One axial slice (171 of 265, counting up from the lowest) of a chest CT acquired at 120 kVp with the BONE kernel; the image is 340 mm wide and the slice is 1.25 mm thick.
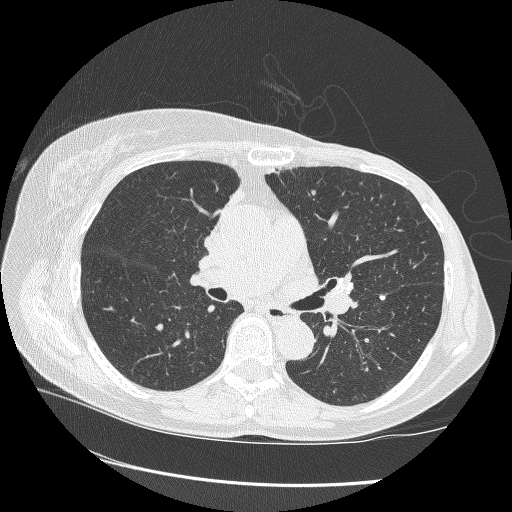
Pulmonary nodule, outlined by three of the four readers. Box on this slice left=379, top=295, right=386, bottom=301, the union of the readers' outlines on this slice; median longest diameter on this slice 5.1 mm (readers' outlines 4.8–5.1 mm). Ratings, median across the readers with their spread, for the whole nodule: texture 5/5 (solid) from all three readers; margin 5/5 (circumscribed) from all three readers; sphericity 3/5 (ovoid) at the median of three readers, spread 3/5 (ovoid) to 5/5 (round); calcification solid calcification from all three readers; internal structure soft tissue, all three readers agreeing; subtlety 4/5, all three readers agreeing; malignancy likelihood 1/5, all three readers agreeing. Scale key (1–5): texture non-solid→solid, margin indistinct→circumscribed, sphericity linear→round, subtlety extremely subtle→obvious, malignancy likelihood highly unlikely→highly suspicious of cancer. Box edges are in pixels from the top-left corner of the image.